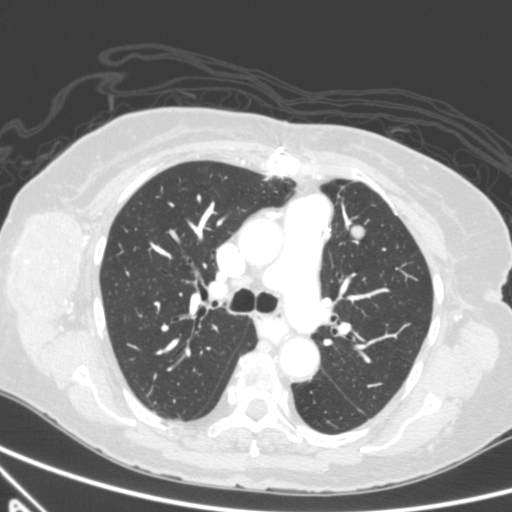
One axial slice (373 of 590, counting up from the lowest) of a chest CT acquired at 120 kVp with the B kernel; the image is 321 mm wide and the slice is 0.90 mm thick.
Pulmonary nodule at left=350, top=224, right=365, bottom=240 (box = the union of the readers' outlines on this slice), outlined by all four readers; longest diameter on this slice 10.7 mm on average over the four outlines (9.9–11.7 mm). The readers' prevailing ratings and who disagreed, for the whole nodule: texture 5/5 (solid) from all four readers; margin 4/5 by two of four readers; the rest gave 3/5 (one), 5/5 (circumscribed) (one); sphericity split among the readers: 3/5 (ovoid) (two), 4/5 (two); calcification absent from all four readers; internal structure soft tissue from all four readers; subtlety 5/5 by three of four readers; the rest gave 4/5 (one); malignancy likelihood split among the readers: 3/5 (two), 5/5 (two). Scale key (1–5): texture non-solid→solid, margin indistinct→circumscribed, sphericity linear→round, subtlety extremely subtle→obvious, malignancy likelihood highly unlikely→highly suspicious of cancer. Box edges are in pixels from the top-left corner of the image.